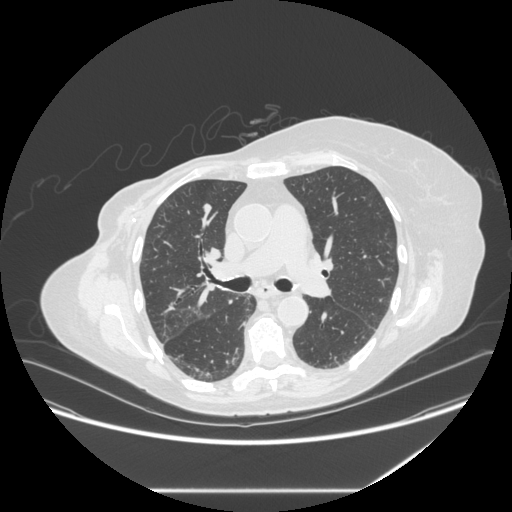
Axial slice 177 of 281 of a chest CT (slice 1 is the lowest), reconstructed with the STANDARD kernel at 120 kVp; 1.25 mm slice thickness and 418 mm image width.
Pulmonary nodule at left=202, top=203, right=212, bottom=213 (box = the union of the readers' outlines on this slice), outlined by all four readers; longest diameter on this slice 6.2–8.8 mm across the four outlines. The readers' ratings, as ranges where they differ, for the whole nodule: texture 5/5 (solid), all four readers agreeing; margin 5/5 (circumscribed) from all four readers; sphericity from 4/5 to 5/5 (round) across the four readers; calcification absent, all four readers agreeing; internal structure soft tissue, all four readers agreeing; subtlety from 3/5 to 4/5 across the four readers; malignancy likelihood from 2/5 to 3/5 across the four readers. Scale key (1–5): texture non-solid→solid, margin indistinct→circumscribed, sphericity linear→round, subtlety extremely subtle→obvious, malignancy likelihood highly unlikely→highly suspicious of cancer. Box edges are in pixels from the top-left corner of the image.